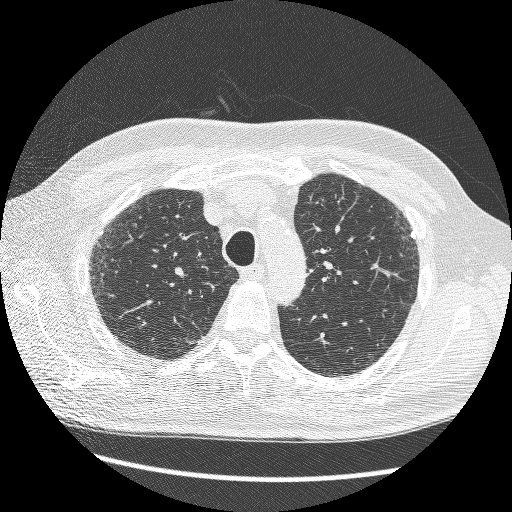
This is axial slice 201 of 264 (slice 1 is the lowest) of a chest CT; the image is 360 mm wide and the slice is 1.25 mm thick. Pulmonary nodule outlined by three of the four readers; box left=411, top=231, right=416, bottom=239 (the union of the readers' outlines on this slice); the three outlines give a longest diameter on this slice between 5.4 and 6.0 mm. Ratings across the readers, for the whole nodule: texture 5/5 (solid) from all three readers; margin from 4/5 to 5/5 (circumscribed) across the three readers; sphericity from 1/5 (linear) to 3/5 (ovoid) across the three readers; calcification solid calcification from all three readers; internal structure soft tissue from all three readers; subtlety from 1/5 to 4/5 across the three readers; malignancy likelihood 1/5 from all three readers. Scale key (1–5): texture non-solid→solid, margin indistinct→circumscribed, sphericity linear→round, subtlety extremely subtle→obvious, malignancy likelihood highly unlikely→highly suspicious of cancer. Box edges are in pixels from the top-left corner of the image.
Tube voltage 120 kVp; convolution kernel BONE.